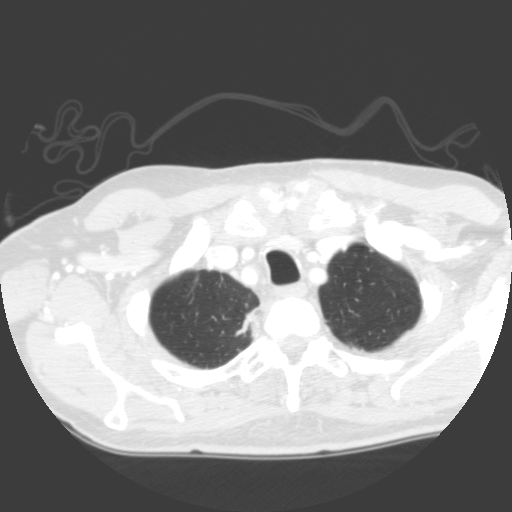
Slice 298/335 of a chest CT, counting up from the lowest; image width 319 mm, slice thickness 2.00 mm. Pulmonary nodule at left=245, top=303, right=249, bottom=310 (box = that reader's outline on this slice), outlined by one of the four readers; longest diameter on this slice 4.7 mm. Ratings by that reader, for the whole nodule: texture 4/5; margin 3/5; sphericity 4/5; calcification absent; internal structure soft tissue; subtlety 2/5; malignancy likelihood 1/5. Scale key (1–5): texture non-solid→solid, margin indistinct→circumscribed, sphericity linear→round, subtlety extremely subtle→obvious, malignancy likelihood highly unlikely→highly suspicious of cancer. Box edges are in pixels from the top-left corner of the image.
Tube voltage 120 kVp; convolution kernel B.